Axial chest CT slice 59 of 127 (counted from the lowest slice); tube voltage 130 kVp, convolution kernel B31s; slices 3.00 mm thick, image width 342 mm.
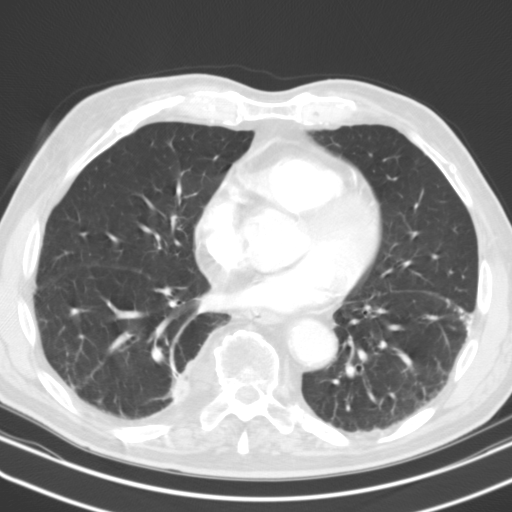
Pulmonary nodule outlined by two of the four readers; box left=170, top=378, right=188, bottom=402 (the union of the readers' outlines on this slice); median longest diameter on this slice 16.8 mm (readers' outlines 16.8 mm). Median ratings and the readers' spread, for the whole nodule: texture 5/5 (solid), both readers agreeing; margin 4/5 from both readers; sphericity 2.5/5 at the median of two readers, spread 2/5 to 3/5 (ovoid); calcification absent from both readers; internal structure soft tissue from both readers; subtlety 5/5 from both readers; malignancy likelihood 2.5/5 at the median of two readers, spread 2–3. Scale key (1–5): texture non-solid→solid, margin indistinct→circumscribed, sphericity linear→round, subtlety extremely subtle→obvious, malignancy likelihood highly unlikely→highly suspicious of cancer. Box edges are in pixels from the top-left corner of the image.